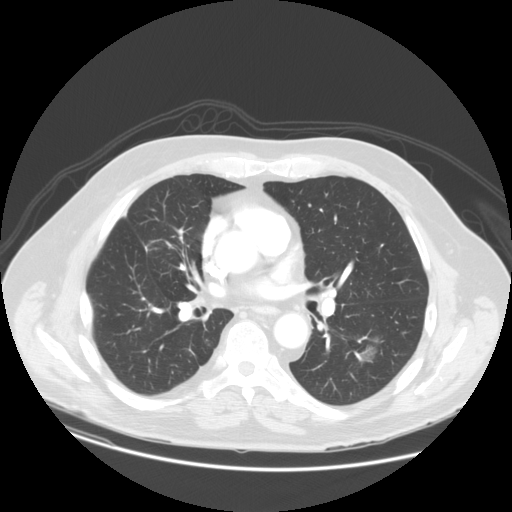
Axial chest CT slice 66 of 140 (counted from the lowest slice); 2.50 mm thick, image width 420 mm. Pulmonary nodule at left=357, top=334, right=381, bottom=366 (box = that reader's outline on this slice), outlined by one of the four readers; longest diameter on this slice 31.0 mm. That reader's ratings, for the whole nodule: texture 1/5 (non-solid); margin 2/5; sphericity 5/5 (round); calcification absent; internal structure soft tissue; subtlety 1/5; malignancy likelihood 2/5. Scale key (1–5): texture non-solid→solid, margin indistinct→circumscribed, sphericity linear→round, subtlety extremely subtle→obvious, malignancy likelihood highly unlikely→highly suspicious of cancer. Box edges are in pixels from the top-left corner of the image.
Acquired at 120 kVp and reconstructed with the STANDARD kernel.